Axial slice 69 of 113 of a chest CT (slice 1 is the lowest), reconstructed with the STANDARD kernel at 120 kVp; 2.50 mm slice thickness and 360 mm image width.
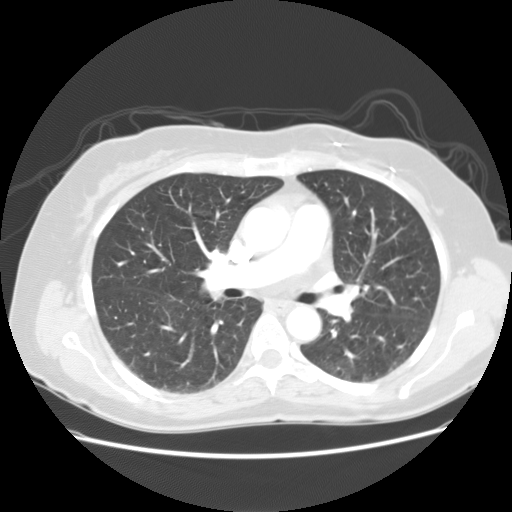
Pulmonary nodule, outlined by one of the four readers. Box on this slice left=363, top=285, right=369, bottom=291, that reader's outline on this slice; longest diameter on this slice 5.1 mm. That reader's ratings, for the whole nodule: texture 5/5 (solid); margin 5/5 (circumscribed); sphericity 4/5; calcification solid calcification; internal structure soft tissue; subtlety 4/5; malignancy likelihood 1/5. Scale key (1–5): texture non-solid→solid, margin indistinct→circumscribed, sphericity linear→round, subtlety extremely subtle→obvious, malignancy likelihood highly unlikely→highly suspicious of cancer. Box edges are in pixels from the top-left corner of the image.